Axial chest CT slice 28 of 104 (counted from the lowest slice); tube voltage 130 kVp, convolution kernel B31s; slices 3.00 mm thick, image width 272 mm.
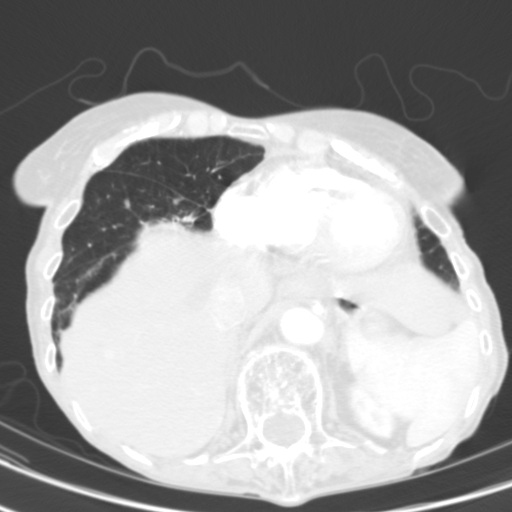
Pulmonary nodule outlined by three of the four readers; box left=124, top=199, right=131, bottom=209 (the union of the readers' outlines on this slice); the three outlines give a longest diameter on this slice between 4.5 and 5.5 mm. Ratings across the readers, for the whole nodule: texture 5/5 (solid) from all three readers; margin from 2/5 to 5/5 (circumscribed) across the three readers; sphericity from 2/5 to 5/5 (round) across the three readers; calcification absent, all three readers agreeing; internal structure soft tissue, all three readers agreeing; subtlety 4–5/5 (the readers disagree); malignancy likelihood 1–3/5 (the readers disagree). Scale key (1–5): texture non-solid→solid, margin indistinct→circumscribed, sphericity linear→round, subtlety extremely subtle→obvious, malignancy likelihood highly unlikely→highly suspicious of cancer. Box edges are in pixels from the top-left corner of the image.